Axial chest CT slice 72 of 133 (counted from the lowest slice); tube voltage 120 kVp, convolution kernel STANDARD; slices 2.50 mm thick, image width 320 mm.
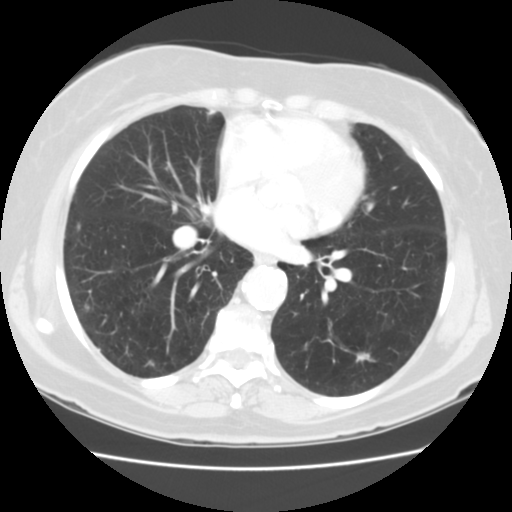
Pulmonary nodule at left=356, top=352, right=375, bottom=362 (box = that reader's outline on this slice), outlined by one of the four readers; longest diameter on this slice 12.1 mm. Ratings by that reader, for the whole nodule: texture 1/5 (non-solid); margin 2/5; sphericity 5/5 (round); calcification absent; internal structure soft tissue; subtlety 1/5; malignancy likelihood 2/5. Scale key (1–5): texture non-solid→solid, margin indistinct→circumscribed, sphericity linear→round, subtlety extremely subtle→obvious, malignancy likelihood highly unlikely→highly suspicious of cancer. Box edges are in pixels from the top-left corner of the image.